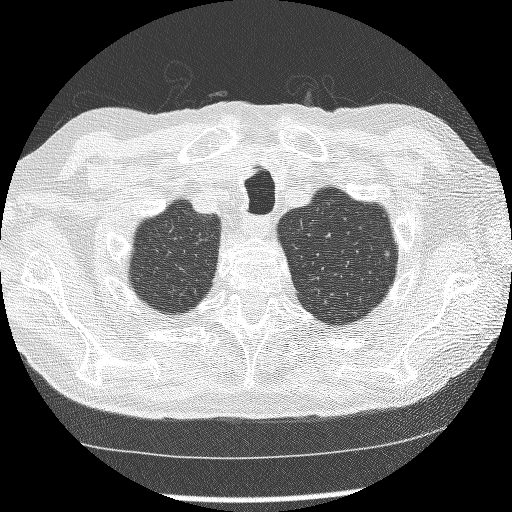
This is axial slice 231 of 250 (slice 1 is the lowest) of a chest CT; the image is 335 mm wide and the slice is 1.25 mm thick. Pulmonary nodule, outlined by one of the four readers. Box on this slice left=385, top=251, right=390, bottom=256, that reader's outline on this slice; longest diameter on this slice 4.6 mm. Ratings by that reader, for the whole nodule: texture 3/5 (part-solid); margin 2/5; sphericity 2/5; calcification absent; internal structure soft tissue; subtlety 2/5; malignancy likelihood 3/5. Scale key (1–5): texture non-solid→solid, margin indistinct→circumscribed, sphericity linear→round, subtlety extremely subtle→obvious, malignancy likelihood highly unlikely→highly suspicious of cancer. Box edges are in pixels from the top-left corner of the image.
Scan settings: 120 kVp, BONE reconstruction kernel.